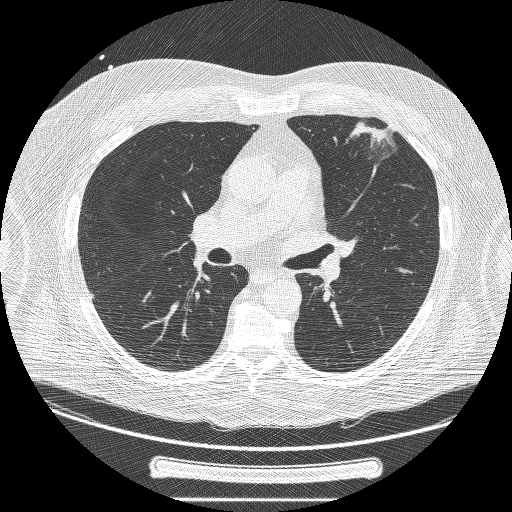
Chest CT, axial plane, 120 kVp, kernel BONE. Slice 130/239 from the bottom of the scan; thickness 1.25 mm; image width 407 mm.
Pulmonary nodule, outlined by two of the four readers. Box on this slice left=347, top=122, right=396, bottom=157, the union of the readers' outlines on this slice; longest diameter on this slice 38.7 mm on average over the two outlines (37.0–40.3 mm). Ratings, by the readers' most common answer with dissent counted, for the whole nodule: texture split among the readers: 3/5 (part-solid) (one), 5/5 (solid) (one); margin split among the readers: 1/5 (indistinct) (one), 3/5 (one); sphericity split among the readers: 1/5 (linear) (one), 3/5 (ovoid) (one); calcification absent, both readers agreeing; internal structure soft tissue, both readers agreeing; subtlety 5/5, both readers agreeing; malignancy likelihood 5/5, both readers agreeing. Scale key (1–5): texture non-solid→solid, margin indistinct→circumscribed, sphericity linear→round, subtlety extremely subtle→obvious, malignancy likelihood highly unlikely→highly suspicious of cancer. Box edges are in pixels from the top-left corner of the image.